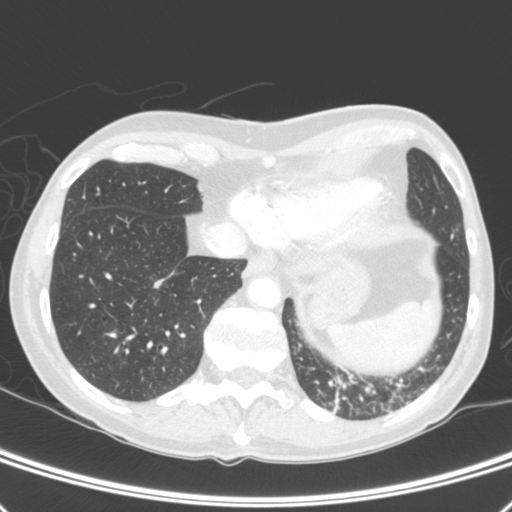
One axial slice (94 of 392, counting up from the lowest) of a chest CT acquired at 120 kVp with the C kernel; the image is 327 mm wide and the slice is 1.50 mm thick.
Pulmonary nodule outlined by three of the four readers; box left=152, top=280, right=163, bottom=288 (the union of the readers' outlines on this slice); longest diameter on this slice 7.7 mm on average over the three outlines (7.3–8.0 mm). The readers' prevailing ratings and who disagreed, for the whole nodule: texture 5/5 (solid), all three readers agreeing; most readers (two of three) put margin at 5/5 (circumscribed), others 3/5 (one); sphericity 3/5 (ovoid) from all three readers; calcification absent, all three readers agreeing; internal structure soft tissue from all three readers; most readers (two of three) put subtlety at 4/5, others 5/5 (one); malignancy likelihood 2/5 by two of three readers; the rest gave 4/5 (one). Scale key (1–5): texture non-solid→solid, margin indistinct→circumscribed, sphericity linear→round, subtlety extremely subtle→obvious, malignancy likelihood highly unlikely→highly suspicious of cancer. Box edges are in pixels from the top-left corner of the image.